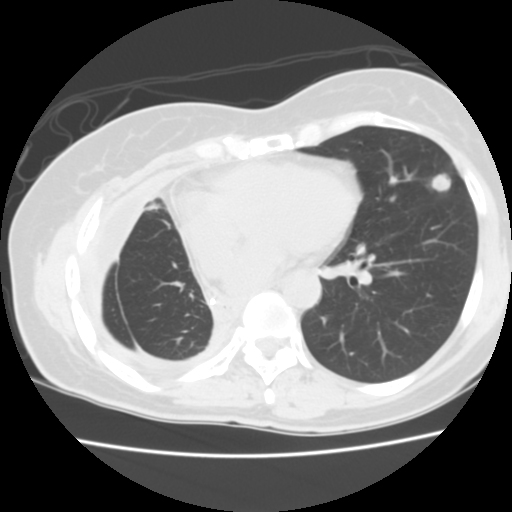
Axial chest CT slice 76 of 141 (counted from the lowest slice); 2.50 mm thick, image width 300 mm. Pulmonary nodule outlined by all four readers; box left=429, top=172, right=452, bottom=193 (the union of the readers' outlines on this slice); longest diameter on this slice 12.2–13.5 mm across the four outlines. The readers' ratings, as ranges where they differ, for the whole nodule: texture from 4/5 to 5/5 (solid) across the four readers; margin from 3/5 to 5/5 (circumscribed) across the four readers; sphericity from 3/5 (ovoid) to 5/5 (round) across the four readers; calcification absent, all four readers agreeing; internal structure soft tissue from all four readers; subtlety 5/5, all four readers agreeing; malignancy likelihood from 3/5 to 5/5 across the four readers. Scale key (1–5): texture non-solid→solid, margin indistinct→circumscribed, sphericity linear→round, subtlety extremely subtle→obvious, malignancy likelihood highly unlikely→highly suspicious of cancer. Box edges are in pixels from the top-left corner of the image.
Tube voltage 120 kVp; convolution kernel STANDARD.